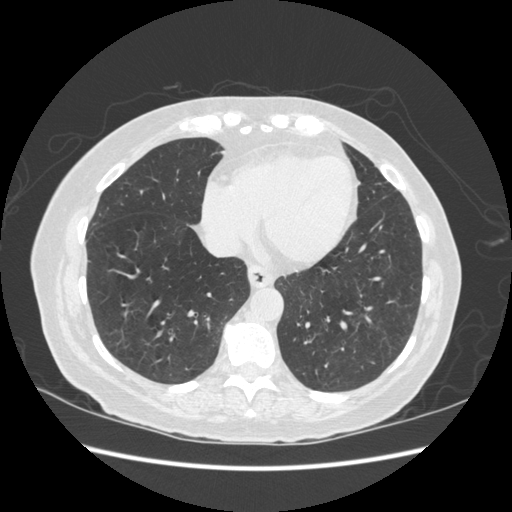
Slice 166/513 of a chest CT, counting up from the lowest; image width 360 mm, slice thickness 1.25 mm. Pulmonary nodule outlined by two of the four readers; box left=156, top=331, right=162, bottom=338 (the union of the readers' outlines on this slice); longest diameter on this slice 5.0 mm on average over the two outlines (4.7–5.4 mm). The readers' prevailing ratings and who disagreed, for the whole nodule: texture split among the readers: 4/5 (one), 5/5 (solid) (one); margin 4/5 from both readers; sphericity split among the readers: 2/5 (one), 4/5 (one); calcification absent from both readers; internal structure soft tissue from both readers; subtlety 2/5, both readers agreeing; malignancy likelihood split among the readers: 1/5 (one), 2/5 (one). Scale key (1–5): texture non-solid→solid, margin indistinct→circumscribed, sphericity linear→round, subtlety extremely subtle→obvious, malignancy likelihood highly unlikely→highly suspicious of cancer. Box edges are in pixels from the top-left corner of the image.
Acquired at 120 kVp and reconstructed with the STANDARD kernel.